One axial slice (211 of 277, counting up from the lowest) of a chest CT acquired at 120 kVp with the STANDARD kernel; the image is 450 mm wide and the slice is 1.25 mm thick.
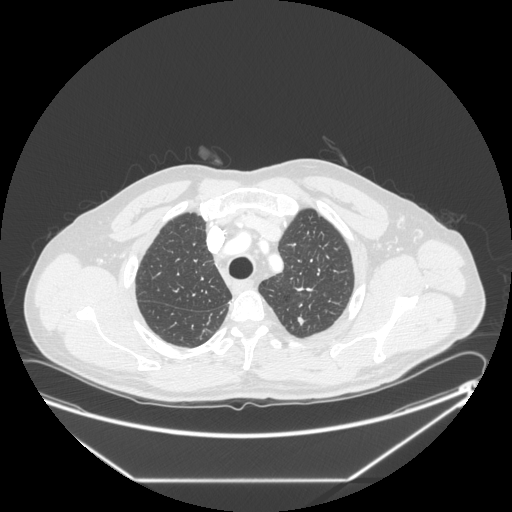
Pulmonary nodule at left=297, top=316, right=305, bottom=327 (box = the union of the readers' outlines on this slice), outlined by all four readers; longest diameter on this slice 9.0 mm on average over the four outlines (7.6–10.3 mm). The readers' prevailing ratings and who disagreed, for the whole nodule: texture 5/5 (solid), all four readers agreeing; margin split among the readers: 4/5 (two), 5/5 (circumscribed) (two); sphericity 3/5 (ovoid) by three of four readers; the rest gave 4/5 (one); calcification absent, all four readers agreeing; internal structure soft tissue from all four readers; subtlety 5/5 by two of four readers; the rest gave 2/5 (one), 4/5 (one); malignancy likelihood 4/5 by two of four readers; the rest gave 2/5 (one), 3/5 (one). Scale key (1–5): texture non-solid→solid, margin indistinct→circumscribed, sphericity linear→round, subtlety extremely subtle→obvious, malignancy likelihood highly unlikely→highly suspicious of cancer. Box edges are in pixels from the top-left corner of the image.